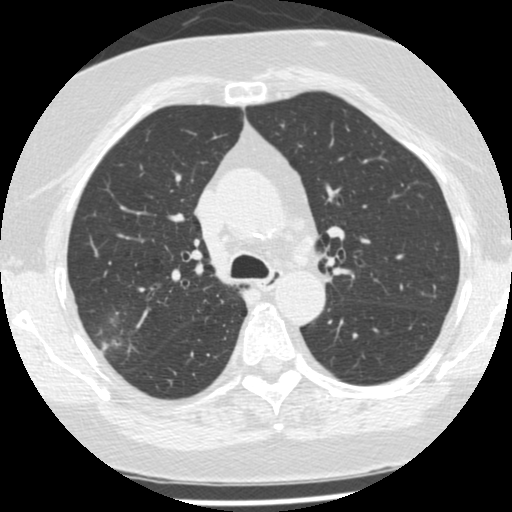
Axial chest CT slice 336 of 487 (counted from the lowest slice); tube voltage 120 kVp, convolution kernel STANDARD; slices 1.25 mm thick, image width 300 mm.
Pulmonary nodule, outlined by two of the four readers, one of them on this slice. Box on this slice left=96, top=332, right=122, bottom=355, the one reader's outline on this slice; longest diameter on this slice 15.6 mm. Median ratings and the readers' spread, for the whole nodule: texture 3/5 (part-solid) from both readers; median margin 1.5/5 (readers ranged 1/5 (indistinct) to 2/5); sphericity 4/5 from both readers; calcification absent from both readers; internal structure soft tissue, both readers agreeing; subtlety 4/5 from both readers; malignancy likelihood 3.5/5 at the median of two readers, spread 3–4. Scale key (1–5): texture non-solid→solid, margin indistinct→circumscribed, sphericity linear→round, subtlety extremely subtle→obvious, malignancy likelihood highly unlikely→highly suspicious of cancer. Box edges are in pixels from the top-left corner of the image.